Axial slice 292 of 425 of a chest CT (slice 1 is the lowest), reconstructed with the B30f kernel at 120 kVp; 0.75 mm slice thickness and 276 mm image width.
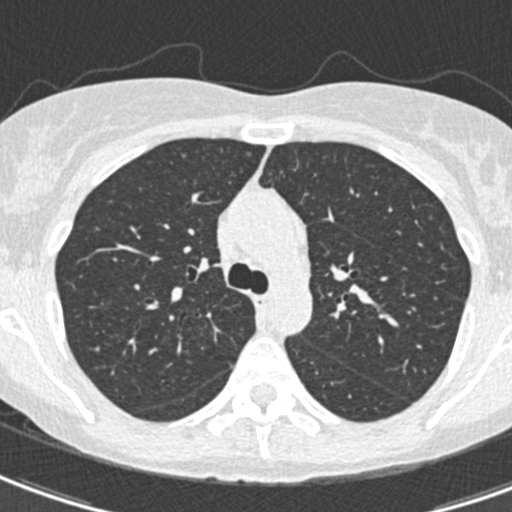
Pulmonary nodule, outlined by one of the four readers. Box on this slice left=247, top=153, right=251, bottom=156, that reader's outline on this slice; longest diameter on this slice 2.4 mm. That reader's ratings, for the whole nodule: texture 2/5; margin 3/5; sphericity 4/5; calcification absent; internal structure soft tissue; subtlety 2/5; malignancy likelihood 3/5. Scale key (1–5): texture non-solid→solid, margin indistinct→circumscribed, sphericity linear→round, subtlety extremely subtle→obvious, malignancy likelihood highly unlikely→highly suspicious of cancer. Box edges are in pixels from the top-left corner of the image.